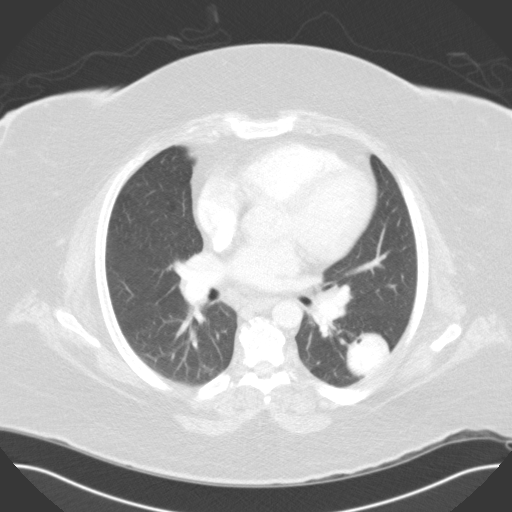
Axial chest CT slice 77 of 117 (counted from the lowest slice); 3.00 mm thick, image width 399 mm. Pulmonary nodule, outlined by two of the four readers. Box on this slice left=346, top=333, right=390, bottom=377, the union of the readers' outlines on this slice; median longest diameter on this slice 37.1 mm (readers' outlines 37.0–37.3 mm). Ratings, median across the readers with their spread, for the whole nodule: texture 5/5 (solid) from both readers; margin 5/5 (circumscribed) from both readers; sphericity 5/5 (round) from both readers; calcification split among the readers: laminated calcification (one), absent (one); internal structure soft tissue, both readers agreeing; subtlety 5/5 from both readers; malignancy likelihood 2.5/5 at the median of two readers, spread 2–3. Scale key (1–5): texture non-solid→solid, margin indistinct→circumscribed, sphericity linear→round, subtlety extremely subtle→obvious, malignancy likelihood highly unlikely→highly suspicious of cancer. Box edges are in pixels from the top-left corner of the image.
Scan settings: 120 kVp, B31f reconstruction kernel.